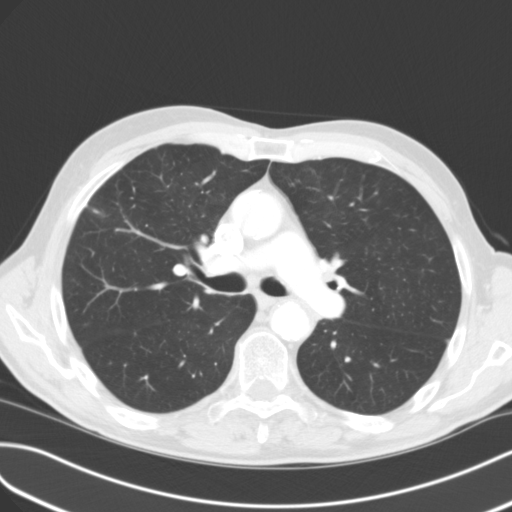
This is axial slice 70 of 114 (slice 1 is the lowest) of a chest CT; the image is 353 mm wide and the slice is 3.00 mm thick. Pulmonary nodule at left=94, top=210, right=99, bottom=214 (box = the one reader's outline on this slice), outlined by all four readers, one of them on this slice; longest diameter on this slice 3.9 mm. The readers' prevailing ratings and who disagreed, for the whole nodule: texture split among the readers: 4/5 (two), 5/5 (solid) (two); margin 4/5 by two of four readers; the rest gave 3/5 (one), 5/5 (circumscribed) (one); sphericity split among the readers: 3/5 (ovoid) (two), 4/5 (two); calcification absent, all four readers agreeing; internal structure soft tissue from all four readers; subtlety 5/5 from all four readers; malignancy likelihood 4/5 by two of four readers; the rest gave 3/5 (one), 5/5 (one). Scale key (1–5): texture non-solid→solid, margin indistinct→circumscribed, sphericity linear→round, subtlety extremely subtle→obvious, malignancy likelihood highly unlikely→highly suspicious of cancer. Box edges are in pixels from the top-left corner of the image.
Acquired at 120 kVp and reconstructed with the B31f kernel.